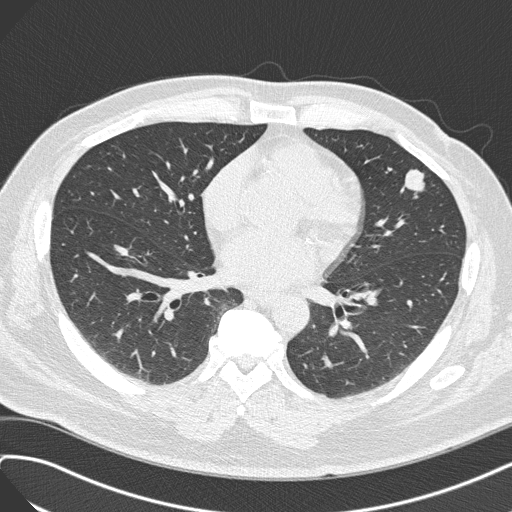
This is axial slice 150 of 308 (slice 1 is the lowest) of a chest CT; the image is 360 mm wide and the slice is 1.00 mm thick. Pulmonary nodule outlined by all four readers; box left=400, top=169, right=426, bottom=199 (the union of the readers' outlines on this slice); the four outlines give a longest diameter on this slice between 17.6 and 21.5 mm. Ratings across the readers, for the whole nodule: texture 5/5 (solid), all four readers agreeing; margin from 4/5 to 5/5 (circumscribed) across the four readers; sphericity from 3/5 (ovoid) to 5/5 (round) across the four readers; calcification absent from all four readers; internal structure soft tissue from all four readers; subtlety 5/5 from all four readers; malignancy likelihood from 3/5 to 5/5 across the four readers. Scale key (1–5): texture non-solid→solid, margin indistinct→circumscribed, sphericity linear→round, subtlety extremely subtle→obvious, malignancy likelihood highly unlikely→highly suspicious of cancer. Box edges are in pixels from the top-left corner of the image.
Scan settings: 120 kVp, B45f reconstruction kernel.